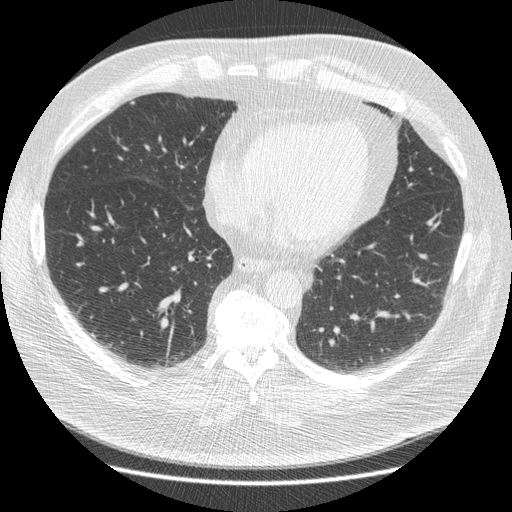
Axial chest CT slice 149 of 426 (counted from the lowest slice); tube voltage 120 kVp, convolution kernel STANDARD; slices 1.25 mm thick, image width 380 mm.
Pulmonary nodule, outlined by three of the four readers, two of them on this slice. Box on this slice left=129, top=100, right=136, bottom=105, the union of the readers' outlines on this slice; longest diameter on this slice 4.4 mm on average over the two outlines (4.2–4.7 mm). Ratings, by the readers' most common answer with dissent counted, for the whole nodule: texture 5/5 (solid) from all three readers; margin 5/5 (circumscribed) from all three readers; sphericity 3/5 (ovoid) by two of three readers; the rest gave 5/5 (round) (one); calcification solid calcification by two of three readers, absent (one); internal structure soft tissue, all three readers agreeing; subtlety 4/5 by two of three readers; the rest gave 5/5 (one); malignancy likelihood 1/5 by two of three readers; the rest gave 3/5 (one). Scale key (1–5): texture non-solid→solid, margin indistinct→circumscribed, sphericity linear→round, subtlety extremely subtle→obvious, malignancy likelihood highly unlikely→highly suspicious of cancer. Box edges are in pixels from the top-left corner of the image.